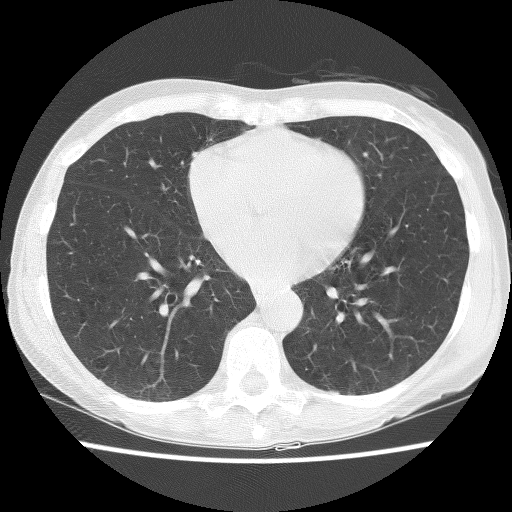
Chest CT, axial plane, 140 kVp, kernel BONE. Slice 55/123 from the bottom of the scan; thickness 2.50 mm; image width 300 mm.
No nodule of 3 mm or larger was outlined by any of the four readers on this slice.